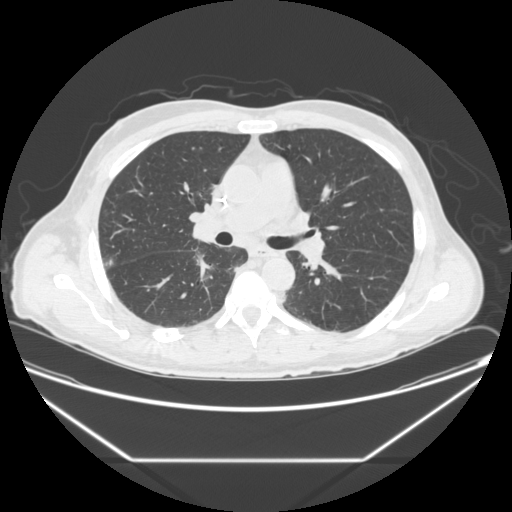
Axial slice 132 of 251 of a chest CT (slice 1 is the lowest), reconstructed with the STANDARD kernel at 120 kVp; 1.25 mm slice thickness and 414 mm image width.
Pulmonary nodule, outlined by two of the four readers, one of them on this slice. Box on this slice left=109, top=260, right=113, bottom=266, the one reader's outline on this slice; longest diameter on this slice 4.9 mm. Ratings across the readers, for the whole nodule: texture from 4/5 to 5/5 (solid) across the two readers; margin from 2/5 to 4/5 across the two readers; sphericity 3/5 (ovoid) from both readers; calcification absent, both readers agreeing; internal structure soft tissue, both readers agreeing; subtlety rated between 3 and 4 out of 5 by the two readers; malignancy likelihood 3/5, both readers agreeing. Scale key (1–5): texture non-solid→solid, margin indistinct→circumscribed, sphericity linear→round, subtlety extremely subtle→obvious, malignancy likelihood highly unlikely→highly suspicious of cancer. Box edges are in pixels from the top-left corner of the image.